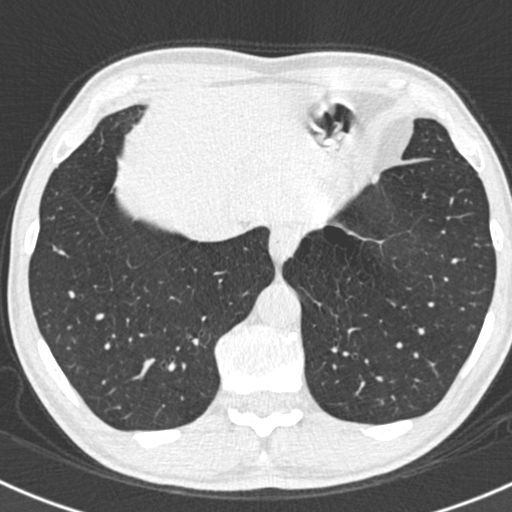
Axial chest CT slice 183 of 538 (counted from the lowest slice); tube voltage 120 kVp, convolution kernel B30f; slices 0.75 mm thick, image width 310 mm.
Two pulmonary nodules are outlined on this slice; from the image's left to its right: (1) Pulmonary nodule outlined by two of the four readers, one of them on this slice; box left=53, top=245, right=68, bottom=257 (the one reader's outline on this slice); longest diameter on this slice 11.6 mm. The readers' ratings, as ranges where they differ, for the whole nodule: texture 5/5 (solid), both readers agreeing; margin from 4/5 to 5/5 (circumscribed) across the two readers; sphericity from 2/5 to 3/5 (ovoid) across the two readers; calcification absent from both readers; internal structure soft tissue, both readers agreeing; subtlety from 3/5 to 4/5 across the two readers; malignancy likelihood 2/5, both readers agreeing. (2) Pulmonary nodule outlined by two of the four readers, one of them on this slice; box left=485, top=244, right=490, bottom=246 (the one reader's outline on this slice); longest diameter on this slice 3.3 mm. Ratings, median across the readers with their spread, for the whole nodule: texture 5/5 (solid) from both readers; median margin 4.5/5 (readers ranged 4/5 to 5/5 (circumscribed)); median sphericity 2.5/5 (readers ranged 2/5 to 3/5 (ovoid)); calcification solid calcification, both readers agreeing; internal structure soft tissue, both readers agreeing; subtlety 3/5, both readers agreeing; malignancy likelihood 1/5 from both readers. Scale key (1–5): texture non-solid→solid, margin indistinct→circumscribed, sphericity linear→round, subtlety extremely subtle→obvious, malignancy likelihood highly unlikely→highly suspicious of cancer. Box edges are in pixels from the top-left corner of the image.